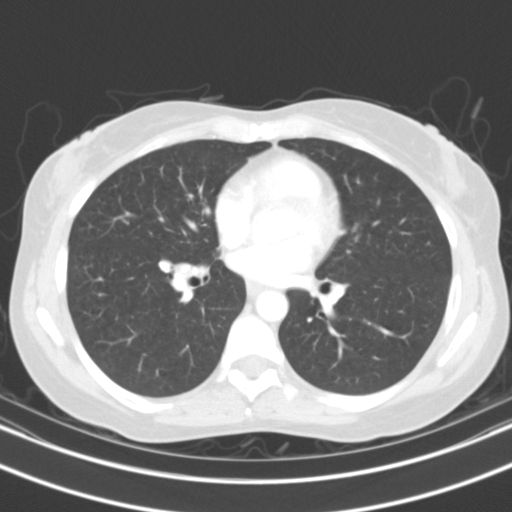
This is axial slice 59 of 108 (slice 1 is the lowest) of a chest CT; the image is 322 mm wide and the slice is 3.00 mm thick. Pulmonary nodule, outlined by all four readers. Box on this slice left=158, top=259, right=172, bottom=274, the union of the readers' outlines on this slice; longest diameter on this slice 9.7 mm on average over the four outlines (9.4–10.5 mm). The readers' prevailing ratings and who disagreed, for the whole nodule: texture 5/5 (solid) from all four readers; most readers (three of four) put margin at 5/5 (circumscribed), others 4/5 (one); sphericity 3/5 (ovoid) by two of four readers; the rest gave 4/5 (one), 5/5 (round) (one); calcification solid calcification, all four readers agreeing; internal structure soft tissue from all four readers; most readers (three of four) put subtlety at 4/5, others 5/5 (one); malignancy likelihood 1/5 from all four readers. Scale key (1–5): texture non-solid→solid, margin indistinct→circumscribed, sphericity linear→round, subtlety extremely subtle→obvious, malignancy likelihood highly unlikely→highly suspicious of cancer. Box edges are in pixels from the top-left corner of the image.
Tube voltage 130 kVp; convolution kernel B31s.